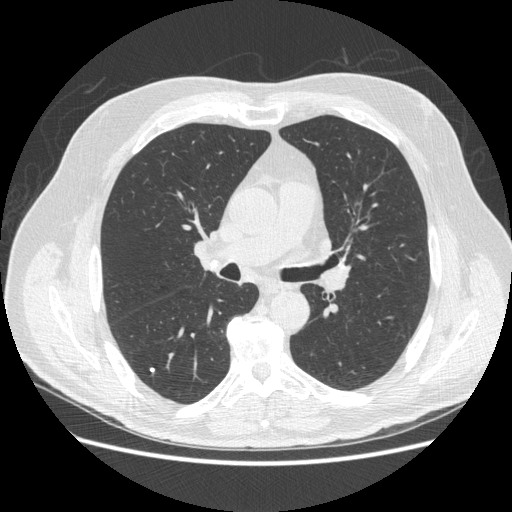
Axial slice 292 of 503 of a chest CT (slice 1 is the lowest), reconstructed with the STANDARD kernel at 120 kVp; 1.25 mm slice thickness and 380 mm image width.
Pulmonary nodule outlined by two of the four readers; box left=149, top=367, right=155, bottom=372 (the union of the readers' outlines on this slice); longest diameter on this slice 4.5 mm on average over the two outlines (3.7–5.4 mm). Ratings, by the readers' most common answer with dissent counted, for the whole nodule: texture 5/5 (solid), both readers agreeing; margin 5/5 (circumscribed) from both readers; sphericity split among the readers: 4/5 (one), 5/5 (round) (one); calcification solid calcification, both readers agreeing; internal structure soft tissue, both readers agreeing; subtlety 4/5 from both readers; malignancy likelihood 1/5, both readers agreeing. Scale key (1–5): texture non-solid→solid, margin indistinct→circumscribed, sphericity linear→round, subtlety extremely subtle→obvious, malignancy likelihood highly unlikely→highly suspicious of cancer. Box edges are in pixels from the top-left corner of the image.